One axial slice (193 of 529, counting up from the lowest) of a chest CT acquired at 120 kVp with the B30f kernel; the image is 360 mm wide and the slice is 0.75 mm thick.
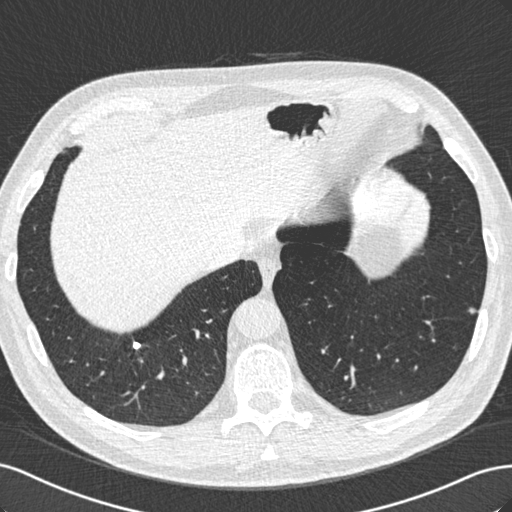
Two pulmonary nodules on this slice, listed from the image's left to its right. (1) Pulmonary nodule, outlined by two of the four readers. Box on this slice left=132, top=340, right=142, bottom=351, the union of the readers' outlines on this slice; median longest diameter on this slice 7.2 mm (readers' outlines 6.5–8.0 mm). Ratings, median across the readers with their spread, for the whole nodule: texture 5/5 (solid), both readers agreeing; margin 5/5 (circumscribed), both readers agreeing; sphericity 4.5/5 at the median of two readers, spread 4/5 to 5/5 (round); calcification solid calcification from both readers; internal structure soft tissue, both readers agreeing; median subtlety 4.5/5 (readers ranged 4–5); malignancy likelihood 1/5, both readers agreeing. (2) Pulmonary nodule, outlined by three of the four readers. Box on this slice left=467, top=307, right=477, bottom=314, the union of the readers' outlines on this slice; the three outlines give a longest diameter on this slice between 4.1 and 7.3 mm. Ratings across the readers, for the whole nodule: texture from 4/5 to 5/5 (solid) across the three readers; margin from 4/5 to 5/5 (circumscribed) across the three readers; sphericity 5/5 (round) from all three readers; calcification absent, all three readers agreeing; internal structure soft tissue from all three readers; subtlety rated between 3 and 5 out of 5 by the three readers; malignancy likelihood from 2/5 to 4/5 across the three readers. Scale key (1–5): texture non-solid→solid, margin indistinct→circumscribed, sphericity linear→round, subtlety extremely subtle→obvious, malignancy likelihood highly unlikely→highly suspicious of cancer. Box edges are in pixels from the top-left corner of the image.